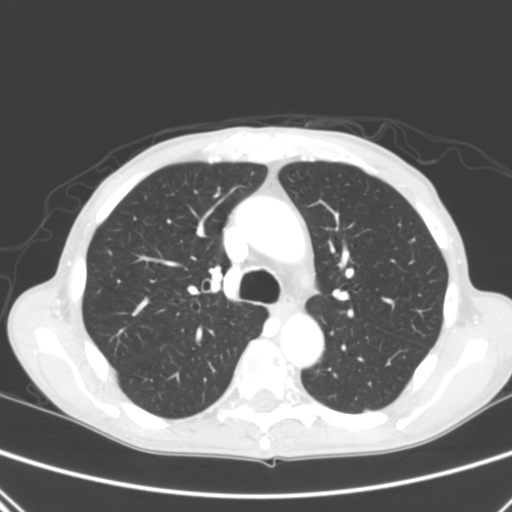
Axial chest CT slice 195 of 290 (counted from the lowest slice); tube voltage 120 kVp, convolution kernel B; slices 2.00 mm thick, image width 327 mm.
Pulmonary nodule at left=408, top=240, right=414, bottom=243 (box = that reader's outline on this slice), outlined by one of the four readers; longest diameter on this slice 4.0 mm. Ratings by that reader, for the whole nodule: texture 5/5 (solid); margin 5/5 (circumscribed); sphericity 3/5 (ovoid); calcification absent; internal structure soft tissue; subtlety 3/5; malignancy likelihood 2/5. Scale key (1–5): texture non-solid→solid, margin indistinct→circumscribed, sphericity linear→round, subtlety extremely subtle→obvious, malignancy likelihood highly unlikely→highly suspicious of cancer. Box edges are in pixels from the top-left corner of the image.